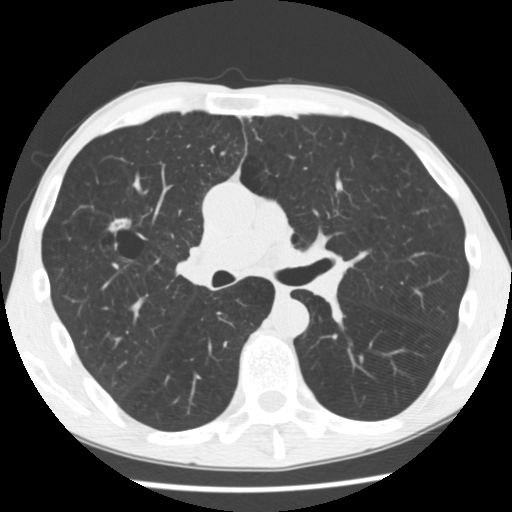
One axial slice (166 of 292, counting up from the lowest) of a chest CT acquired at 120 kVp with the STANDARD kernel; the image is 330 mm wide and the slice is 2.50 mm thick.
Pulmonary nodule outlined three times (the source holds two more outlines, not used); box left=105, top=217, right=132, bottom=236 (the union of the readers' outlines on this slice); median longest diameter on this slice 16.4 mm (readers' outlines 14.5–18.5 mm). Ratings, median across the readers with their spread, for the whole nodule: texture 5/5 (solid) from all three readers; median margin 3/5 (readers ranged 2/5 to 4/5); median sphericity 3/5 (ovoid) (readers ranged 2/5 to 4/5); calcification absent, all three readers agreeing; internal structure soft tissue, all three readers agreeing; subtlety 4/5 at the median of three readers, spread 4–5; median malignancy likelihood 5/5 (readers ranged 3–5). Scale key (1–5): texture non-solid→solid, margin indistinct→circumscribed, sphericity linear→round, subtlety extremely subtle→obvious, malignancy likelihood highly unlikely→highly suspicious of cancer. Box edges are in pixels from the top-left corner of the image.